Chest CT, axial plane, 130 kVp, kernel B31s. Slice 77/119 from the bottom of the scan; thickness 3.00 mm; image width 333 mm.
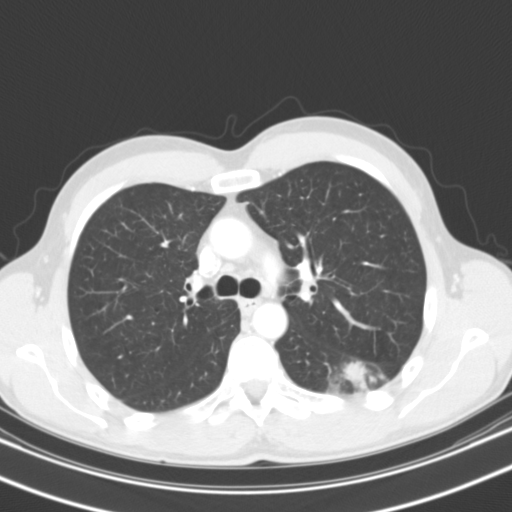
Pulmonary nodule at left=327, top=360, right=386, bottom=395 (box = the union of the readers' outlines on this slice), outlined by all four readers; median longest diameter on this slice 30.5 mm (readers' outlines 20.4–39.6 mm). Median ratings and the readers' spread, for the whole nodule: median texture 5/5 (solid) (readers ranged 4/5 to 5/5 (solid)); median margin 3.5/5 (readers ranged 1/5 (indistinct) to 4/5); median sphericity 4/5 (readers ranged 3/5 (ovoid) to 5/5 (round)); calcification absent from all four readers; internal structure: soft tissue (three), air (one); subtlety 5/5, all four readers agreeing; median malignancy likelihood 4.5/5 (readers ranged 2–5). Scale key (1–5): texture non-solid→solid, margin indistinct→circumscribed, sphericity linear→round, subtlety extremely subtle→obvious, malignancy likelihood highly unlikely→highly suspicious of cancer. Box edges are in pixels from the top-left corner of the image.